One axial slice (148 of 239, counting up from the lowest) of a chest CT acquired at 120 kVp with the BONE kernel; the image is 407 mm wide and the slice is 1.25 mm thick.
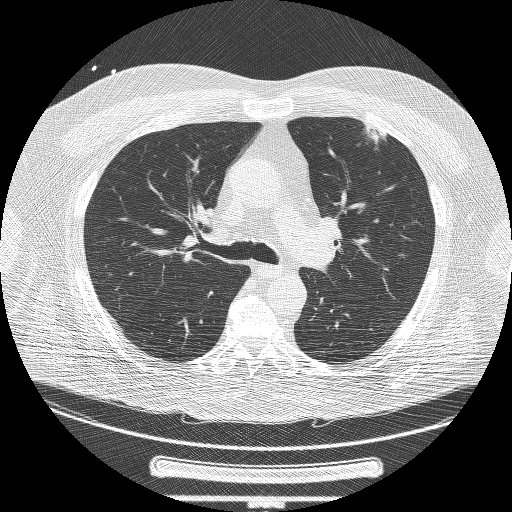
Pulmonary nodule at left=362, top=125, right=387, bottom=151 (box = the union of the readers' outlines on this slice), outlined by two of the four readers; median longest diameter on this slice 20.3 mm (readers' outlines 17.9–22.8 mm). Median ratings and the readers' spread, for the whole nodule: median texture 4/5 (readers ranged 3/5 (part-solid) to 5/5 (solid)); median margin 2/5 (readers ranged 1/5 (indistinct) to 3/5); sphericity 2/5 at the median of two readers, spread 1/5 (linear) to 3/5 (ovoid); calcification absent, both readers agreeing; internal structure soft tissue, both readers agreeing; subtlety 5/5 from both readers; malignancy likelihood 5/5 from both readers. Scale key (1–5): texture non-solid→solid, margin indistinct→circumscribed, sphericity linear→round, subtlety extremely subtle→obvious, malignancy likelihood highly unlikely→highly suspicious of cancer. Box edges are in pixels from the top-left corner of the image.